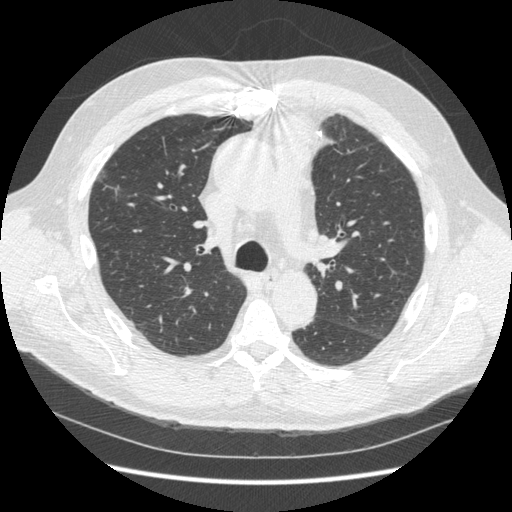
One axial slice (226 of 369, counting up from the lowest) of a chest CT acquired at 120 kVp with the STANDARD kernel; the image is 360 mm wide and the slice is 1.25 mm thick.
Pulmonary nodule at left=98, top=169, right=107, bottom=182 (box = that reader's outline on this slice), outlined by one of the four readers; longest diameter on this slice 9.6 mm. That reader's ratings, for the whole nodule: texture 1/5 (non-solid); margin 1/5 (indistinct); sphericity 3/5 (ovoid); calcification absent; internal structure soft tissue; subtlety 3/5; malignancy likelihood 3/5. Scale key (1–5): texture non-solid→solid, margin indistinct→circumscribed, sphericity linear→round, subtlety extremely subtle→obvious, malignancy likelihood highly unlikely→highly suspicious of cancer. Box edges are in pixels from the top-left corner of the image.